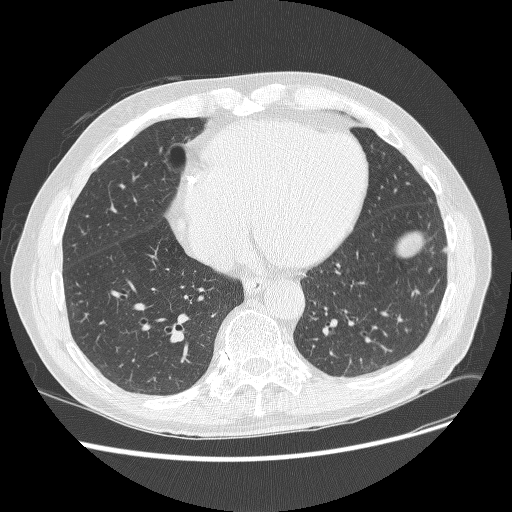
This is axial slice 105 of 268 (slice 1 is the lowest) of a chest CT; the image is 380 mm wide and the slice is 1.25 mm thick. Pulmonary nodule, outlined by two of the four readers. Box on this slice left=441, top=246, right=448, bottom=253, the union of the readers' outlines on this slice; longest diameter on this slice 5.6 mm on average over the two outlines (4.8–6.4 mm). Ratings, by the readers' most common answer with dissent counted, for the whole nodule: texture split among the readers: 4/5 (one), 5/5 (solid) (one); margin split among the readers: 2/5 (one), 5/5 (circumscribed) (one); sphericity split among the readers: 3/5 (ovoid) (one), 5/5 (round) (one); calcification absent, both readers agreeing; internal structure soft tissue, both readers agreeing; subtlety 4/5, both readers agreeing; malignancy likelihood 3/5, both readers agreeing. Scale key (1–5): texture non-solid→solid, margin indistinct→circumscribed, sphericity linear→round, subtlety extremely subtle→obvious, malignancy likelihood highly unlikely→highly suspicious of cancer. Box edges are in pixels from the top-left corner of the image.
Scan settings: 120 kVp, BONE reconstruction kernel.